Axial slice 387 of 493 of a chest CT (slice 1 is the lowest), reconstructed with the STANDARD kernel at 120 kVp; 1.25 mm slice thickness and 380 mm image width.
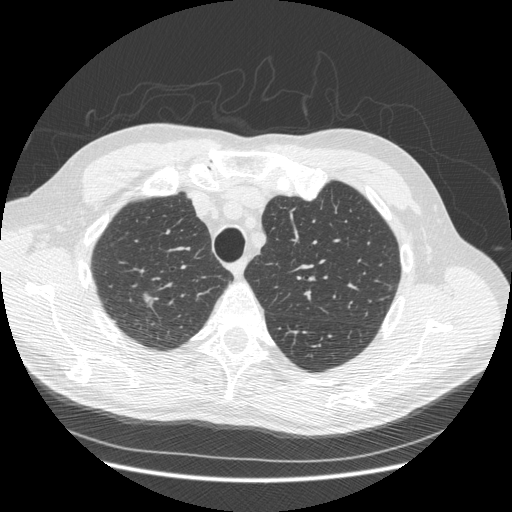
Pulmonary nodule outlined by three of the four readers; box left=143, top=290, right=153, bottom=304 (the union of the readers' outlines on this slice); longest diameter on this slice 8.9–10.6 mm across the three outlines. Ratings across the readers, for the whole nodule: texture from 2/5 to 4/5 across the three readers; margin from 3/5 to 4/5 across the three readers; sphericity from 2/5 to 3/5 (ovoid) across the three readers; calcification absent, all three readers agreeing; internal structure soft tissue from all three readers; subtlety 3–4/5 (the readers disagree); malignancy likelihood from 3/5 to 5/5 across the three readers. Scale key (1–5): texture non-solid→solid, margin indistinct→circumscribed, sphericity linear→round, subtlety extremely subtle→obvious, malignancy likelihood highly unlikely→highly suspicious of cancer. Box edges are in pixels from the top-left corner of the image.